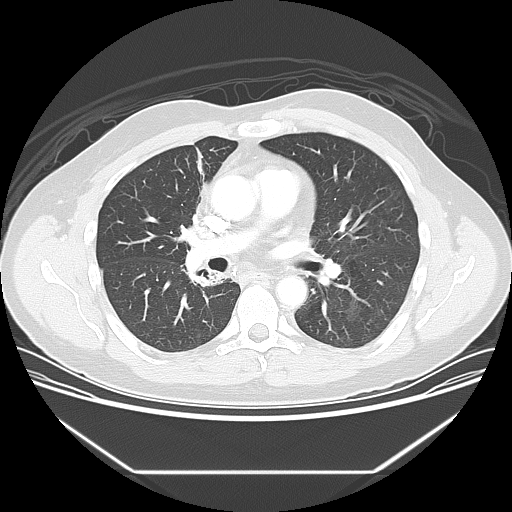
Axial slice 83 of 133 of a chest CT (slice 1 is the lowest), reconstructed with the LUNG kernel at 120 kVp; 2.50 mm slice thickness and 400 mm image width.
No nodule of 3 mm or larger was outlined by any of the four readers on this slice.